One axial slice (188 of 429, counting up from the lowest) of a chest CT acquired at 120 kVp with the STANDARD kernel; the image is 360 mm wide and the slice is 1.25 mm thick.
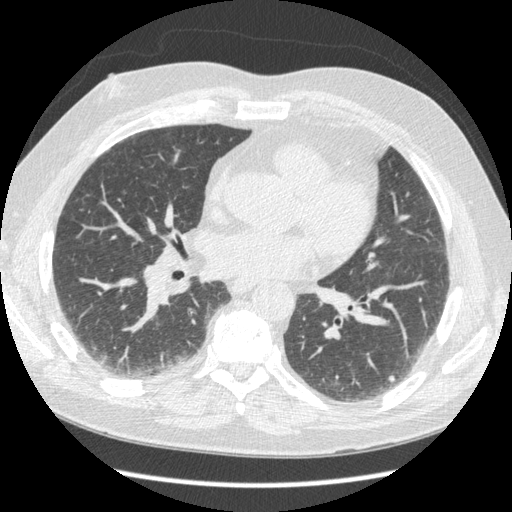
Pulmonary nodule at left=388, top=375, right=396, bottom=383 (box = the union of the readers' outlines on this slice), outlined by three of the four readers; median longest diameter on this slice 6.0 mm (readers' outlines 5.5–6.5 mm). Median ratings and the readers' spread, for the whole nodule: texture 5/5 (solid), all three readers agreeing; median margin 5/5 (circumscribed) (readers ranged 4/5 to 5/5 (circumscribed)); median sphericity 5/5 (round) (readers ranged 3/5 (ovoid) to 5/5 (round)); calcification: absent (two), non-central calcification (one); internal structure soft tissue from all three readers; subtlety 4/5 at the median of three readers, spread 2–5; malignancy likelihood 2/5 at the median of three readers, spread 2–4. Scale key (1–5): texture non-solid→solid, margin indistinct→circumscribed, sphericity linear→round, subtlety extremely subtle→obvious, malignancy likelihood highly unlikely→highly suspicious of cancer. Box edges are in pixels from the top-left corner of the image.